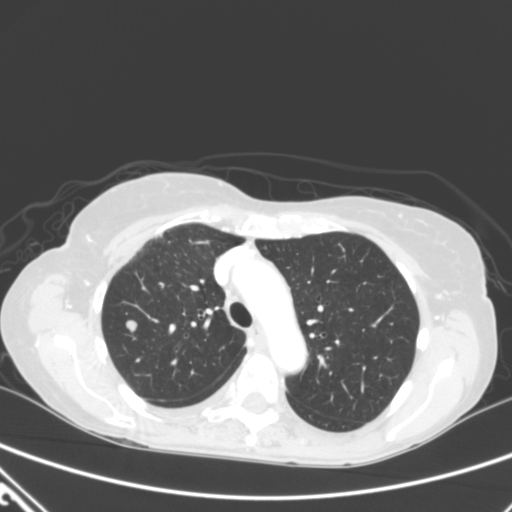
Chest CT, axial plane, 120 kVp, kernel B. Slice 236/320 from the bottom of the scan; thickness 2.00 mm; image width 339 mm.
Pulmonary nodule outlined by all four readers; box left=126, top=319, right=137, bottom=333 (the union of the readers' outlines on this slice); longest diameter on this slice 8.6 mm on average over the four outlines (7.5–10.1 mm). The readers' prevailing ratings and who disagreed, for the whole nodule: texture 5/5 (solid) from all four readers; margin 5/5 (circumscribed) by three of four readers; the rest gave 4/5 (one); sphericity split among the readers: 4/5 (two), 5/5 (round) (two); calcification absent from all four readers; internal structure soft tissue, all four readers agreeing; subtlety 5/5 from all four readers; malignancy likelihood 5/5 by two of four readers; the rest gave 2/5 (one), 4/5 (one). Scale key (1–5): texture non-solid→solid, margin indistinct→circumscribed, sphericity linear→round, subtlety extremely subtle→obvious, malignancy likelihood highly unlikely→highly suspicious of cancer. Box edges are in pixels from the top-left corner of the image.